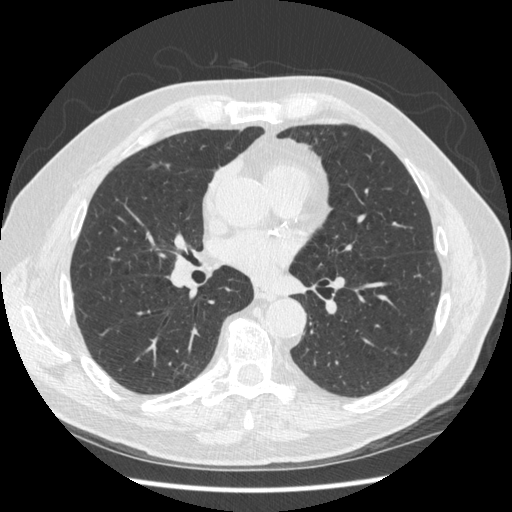
This is axial slice 224 of 477 (slice 1 is the lowest) of a chest CT; the image is 360 mm wide and the slice is 1.25 mm thick. Pulmonary nodule at left=147, top=164, right=158, bottom=170 (box = the one reader's outline on this slice), outlined by two of the four readers, one of them on this slice; longest diameter on this slice 8.5 mm. Median ratings and the readers' spread, for the whole nodule: texture 5/5 (solid) from both readers; margin 4.5/5 at the median of two readers, spread 4/5 to 5/5 (circumscribed); sphericity 3.5/5 at the median of two readers, spread 2/5 to 5/5 (round); calcification absent from both readers; internal structure soft tissue, both readers agreeing; subtlety 3/5 from both readers; malignancy likelihood 2.5/5 at the median of two readers, spread 2–3. Scale key (1–5): texture non-solid→solid, margin indistinct→circumscribed, sphericity linear→round, subtlety extremely subtle→obvious, malignancy likelihood highly unlikely→highly suspicious of cancer. Box edges are in pixels from the top-left corner of the image.
Scan settings: 120 kVp, STANDARD reconstruction kernel.